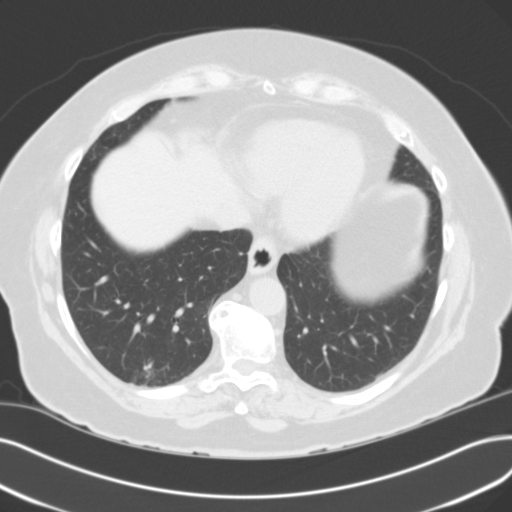
This is axial slice 44 of 112 (slice 1 is the lowest) of a chest CT; the image is 364 mm wide and the slice is 3.00 mm thick. Pulmonary nodule, outlined by all four readers, three of them on this slice. Box on this slice left=143, top=363, right=154, bottom=377, the union of the readers' outlines on this slice; median longest diameter on this slice 4.1 mm (readers' outlines 4.1–11.2 mm). Ratings, median across the readers with their spread, for the whole nodule: median texture 4.5/5 (readers ranged 3/5 (part-solid) to 5/5 (solid)); margin 4.5/5 at the median of four readers, spread 3/5 to 5/5 (circumscribed); median sphericity 5/5 (round) (readers ranged 3/5 (ovoid) to 5/5 (round)); calcification absent from all four readers; internal structure soft tissue, all four readers agreeing; subtlety 5/5 from all four readers; malignancy likelihood 4/5 at the median of four readers, spread 2–5. Scale key (1–5): texture non-solid→solid, margin indistinct→circumscribed, sphericity linear→round, subtlety extremely subtle→obvious, malignancy likelihood highly unlikely→highly suspicious of cancer. Box edges are in pixels from the top-left corner of the image.
Tube voltage 120 kVp; convolution kernel B31f.